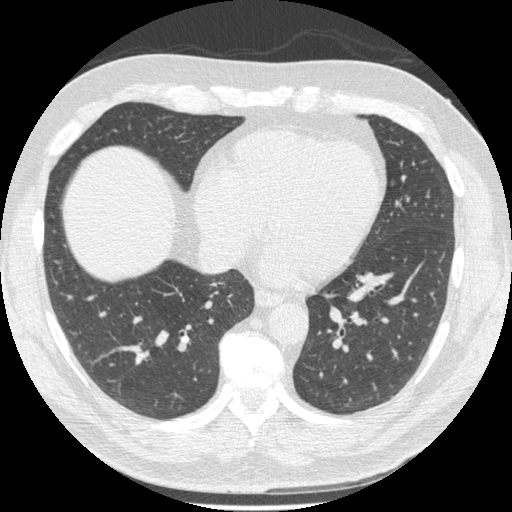
Axial chest CT slice 217 of 557 (counted from the lowest slice); 1.25 mm thick, image width 360 mm. Pulmonary nodule at left=181, top=336, right=190, bottom=343 (box = the union of the readers' outlines on this slice), outlined by all four readers; longest diameter on this slice 6.1 mm on average over the four outlines (5.7–6.9 mm). The readers' prevailing ratings and who disagreed, for the whole nodule: texture 5/5 (solid) from all four readers; margin 5/5 (circumscribed) from all four readers; sphericity 5/5 (round) by two of four readers; the rest gave 3/5 (ovoid) (one), 4/5 (one); calcification solid calcification by three of four readers, absent (one); internal structure soft tissue from all four readers; subtlety 3/5 by two of four readers; the rest gave 4/5 (one), 5/5 (one); most readers (three of four) put malignancy likelihood at 1/5, others 2/5 (one). Scale key (1–5): texture non-solid→solid, margin indistinct→circumscribed, sphericity linear→round, subtlety extremely subtle→obvious, malignancy likelihood highly unlikely→highly suspicious of cancer. Box edges are in pixels from the top-left corner of the image.
Acquired at 120 kVp and reconstructed with the STANDARD kernel.